Axial slice 116 of 133 of a chest CT (slice 1 is the lowest), reconstructed with the STANDARD kernel at 140 kVp; 2.50 mm slice thickness and 400 mm image width.
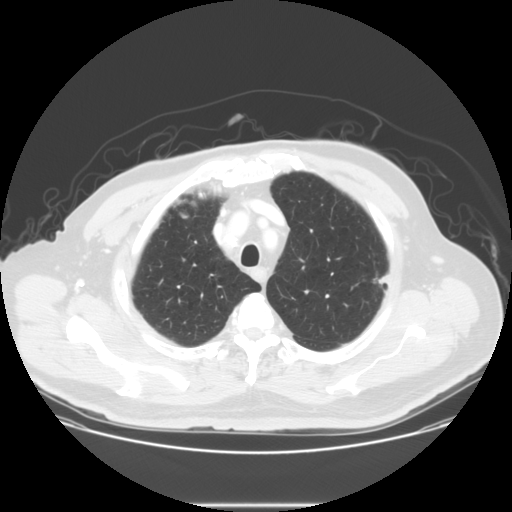
Pulmonary nodule outlined by all four readers, one of them on this slice; box left=372, top=276, right=377, bottom=285 (the one reader's outline on this slice); longest diameter on this slice 7.2 mm. The readers' ratings, as ranges where they differ, for the whole nodule: texture 5/5 (solid) from all four readers; margin from 4/5 to 5/5 (circumscribed) across the four readers; sphericity from 4/5 to 5/5 (round) across the four readers; calcification: solid calcification (three), central calcification (one); internal structure soft tissue from all four readers; subtlety rated between 4 and 5 out of 5 by the four readers; malignancy likelihood 1/5, all four readers agreeing. Scale key (1–5): texture non-solid→solid, margin indistinct→circumscribed, sphericity linear→round, subtlety extremely subtle→obvious, malignancy likelihood highly unlikely→highly suspicious of cancer. Box edges are in pixels from the top-left corner of the image.